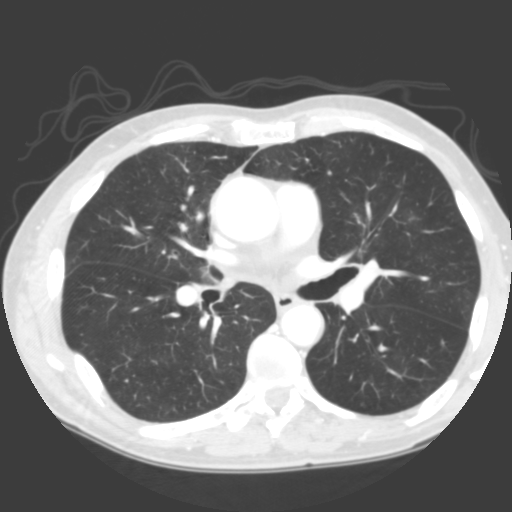
This is axial slice 180 of 335 (slice 1 is the lowest) of a chest CT; the image is 319 mm wide and the slice is 2.00 mm thick. Pulmonary nodule, outlined by three of the four readers, one of them on this slice. Box on this slice left=409, top=217, right=415, bottom=221, the one reader's outline on this slice; longest diameter on this slice 4.5 mm. Median ratings and the readers' spread, for the whole nodule: median texture 4/5 (readers ranged 4/5 to 5/5 (solid)); median margin 3/5 (readers ranged 2/5 to 4/5); median sphericity 3/5 (ovoid) (readers ranged 3/5 (ovoid) to 4/5); calcification absent, all three readers agreeing; internal structure soft tissue from all three readers; subtlety 3/5 at the median of three readers, spread 3–5; malignancy likelihood 3/5 at the median of three readers, spread 2–4. Scale key (1–5): texture non-solid→solid, margin indistinct→circumscribed, sphericity linear→round, subtlety extremely subtle→obvious, malignancy likelihood highly unlikely→highly suspicious of cancer. Box edges are in pixels from the top-left corner of the image.
Scan settings: 120 kVp, B reconstruction kernel.